Chest CT, axial plane, 120 kVp, kernel STANDARD. Slice 166/253 from the bottom of the scan; thickness 1.25 mm; image width 380 mm.
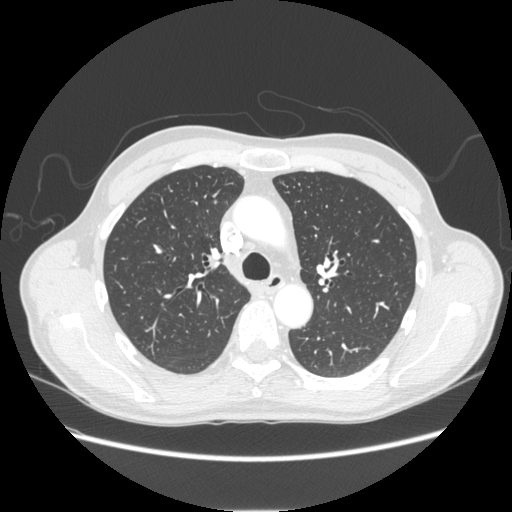
Pulmonary nodule outlined by three of the four readers; box left=214, top=200, right=217, bottom=204 (the union of the readers' outlines on this slice); median longest diameter on this slice 3.7 mm (readers' outlines 3.3–3.7 mm). Median ratings and the readers' spread, for the whole nodule: texture 5/5 (solid), all three readers agreeing; margin 5/5 (circumscribed) from all three readers; median sphericity 5/5 (round) (readers ranged 3/5 (ovoid) to 5/5 (round)); calcification absent from all three readers; internal structure soft tissue, all three readers agreeing; subtlety 3/5 at the median of three readers, spread 2–3; malignancy likelihood 3/5 at the median of three readers, spread 2–3. Scale key (1–5): texture non-solid→solid, margin indistinct→circumscribed, sphericity linear→round, subtlety extremely subtle→obvious, malignancy likelihood highly unlikely→highly suspicious of cancer. Box edges are in pixels from the top-left corner of the image.